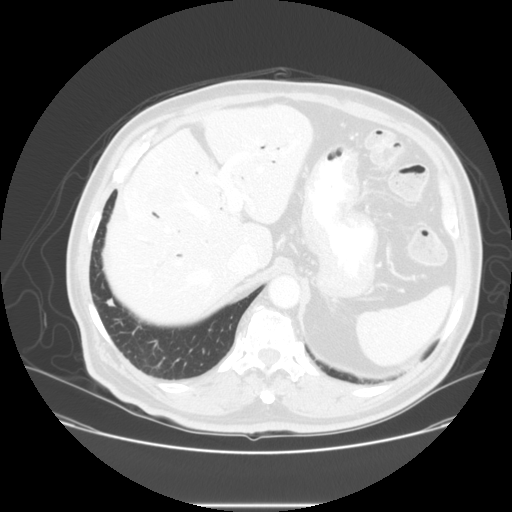
One axial slice (35 of 133, counting up from the lowest) of a chest CT acquired at 140 kVp with the STANDARD kernel; the image is 400 mm wide and the slice is 2.50 mm thick.
Pulmonary nodule outlined by all four readers; box left=104, top=296, right=117, bottom=307 (the union of the readers' outlines on this slice); longest diameter on this slice 7.2–10.6 mm across the four outlines. Ratings across the readers, for the whole nodule: texture 5/5 (solid) from all four readers; margin from 4/5 to 5/5 (circumscribed) across the four readers; sphericity from 2/5 to 5/5 (round) across the four readers; calcification absent, all four readers agreeing; internal structure soft tissue, all four readers agreeing; subtlety 3–4/5 (the readers disagree); malignancy likelihood 2–3/5 (the readers disagree). Scale key (1–5): texture non-solid→solid, margin indistinct→circumscribed, sphericity linear→round, subtlety extremely subtle→obvious, malignancy likelihood highly unlikely→highly suspicious of cancer. Box edges are in pixels from the top-left corner of the image.